One axial slice (243 of 321, counting up from the lowest) of a chest CT acquired at 120 kVp with the D kernel; the image is 285 mm wide and the slice is 2.00 mm thick.
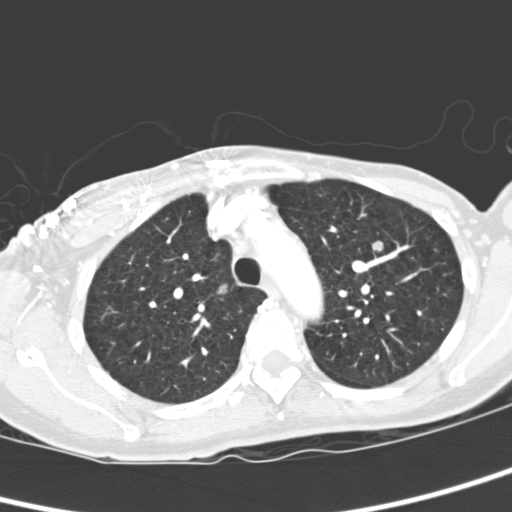
Two pulmonary nodules are outlined on this slice; from the image's left to its right: (1) Pulmonary nodule, outlined by all four readers. Box on this slice left=216, top=282, right=229, bottom=295, the union of the readers' outlines on this slice; longest diameter on this slice 6.7–9.1 mm across the four outlines. Ratings across the readers, for the whole nodule: texture 5/5 (solid) from all four readers; margin from 4/5 to 5/5 (circumscribed) across the four readers; sphericity from 4/5 to 5/5 (round) across the four readers; calcification absent, all four readers agreeing; internal structure soft tissue, all four readers agreeing; subtlety 5/5 from all four readers; malignancy likelihood from 3/5 to 5/5 across the four readers. (2) Pulmonary nodule, outlined by all four readers. Box on this slice left=372, top=241, right=384, bottom=253, the union of the readers' outlines on this slice; the four outlines give a longest diameter on this slice between 6.0 and 7.7 mm. The readers' ratings, as ranges where they differ, for the whole nodule: texture 5/5 (solid) from all four readers; margin 5/5 (circumscribed) from all four readers; sphericity from 4/5 to 5/5 (round) across the four readers; calcification absent from all four readers; internal structure soft tissue from all four readers; subtlety 5/5, all four readers agreeing; malignancy likelihood 2–5/5 (the readers disagree). Scale key (1–5): texture non-solid→solid, margin indistinct→circumscribed, sphericity linear→round, subtlety extremely subtle→obvious, malignancy likelihood highly unlikely→highly suspicious of cancer. Box edges are in pixels from the top-left corner of the image.